Axial slice 57 of 112 of a chest CT (slice 1 is the lowest), reconstructed with the FC01 kernel at 135 kVp; 3.00 mm slice thickness and 337 mm image width.
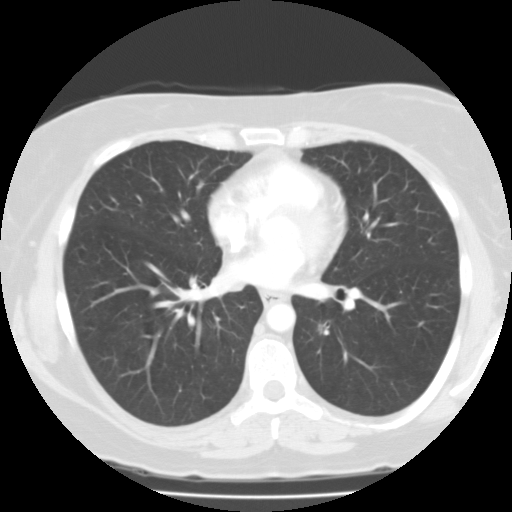
Pulmonary nodule, outlined by one of the four readers. Box on this slice left=319, top=325, right=325, bottom=332, that reader's outline on this slice; longest diameter on this slice 5.0 mm. That reader's ratings, for the whole nodule: texture 1/5 (non-solid); margin 1/5 (indistinct); sphericity 4/5; calcification absent; internal structure fluid; subtlety 3/5; malignancy likelihood 3/5. Scale key (1–5): texture non-solid→solid, margin indistinct→circumscribed, sphericity linear→round, subtlety extremely subtle→obvious, malignancy likelihood highly unlikely→highly suspicious of cancer. Box edges are in pixels from the top-left corner of the image.